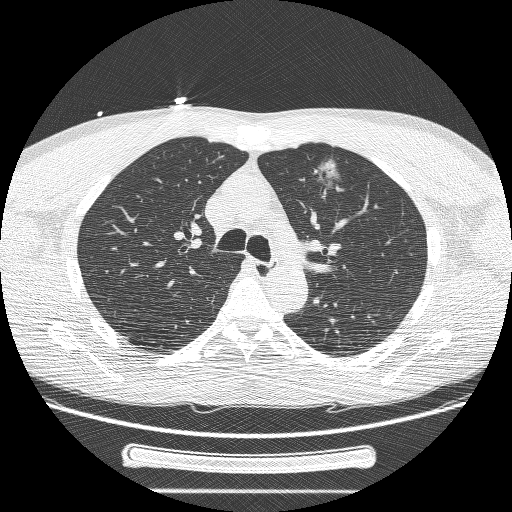
Axial chest CT slice 164 of 244 (counted from the lowest slice); tube voltage 120 kVp, convolution kernel BONE; slices 1.25 mm thick, image width 373 mm.
Pulmonary nodule at left=310, top=157, right=342, bottom=190 (box = the union of the readers' outlines on this slice), outlined by three of the four readers, two of them on this slice; longest diameter on this slice 23.3 mm on average over the two outlines (22.2–24.4 mm). The readers' prevailing ratings and who disagreed, for the whole nodule: most readers (two of three) put texture at 5/5 (solid), others 3/5 (part-solid) (one); margin split among the readers: 1/5 (indistinct) (one), 2/5 (one), 3/5 (one); sphericity split among the readers: 2/5 (one), 3/5 (ovoid) (one), 4/5 (one); calcification absent from all three readers; internal structure soft tissue, all three readers agreeing; subtlety 5/5 from all three readers; most readers (two of three) put malignancy likelihood at 5/5, others 3/5 (one). Scale key (1–5): texture non-solid→solid, margin indistinct→circumscribed, sphericity linear→round, subtlety extremely subtle→obvious, malignancy likelihood highly unlikely→highly suspicious of cancer. Box edges are in pixels from the top-left corner of the image.